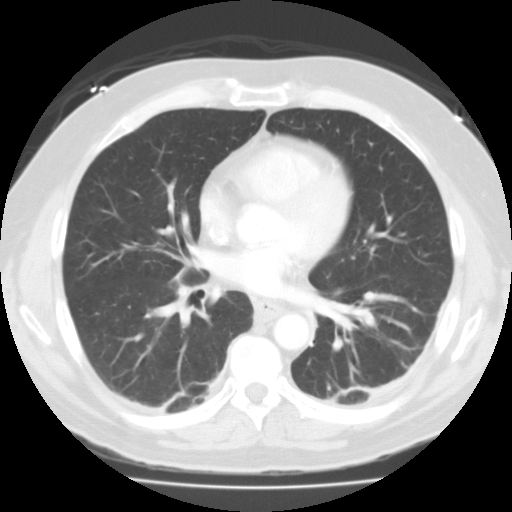
Chest CT, axial plane, 135 kVp, kernel FC01. Slice 57/115 from the bottom of the scan; thickness 3.00 mm; image width 373 mm.
None of the four readers outlined a nodule of 3 mm or more on this slice.